Chest CT, axial plane, 120 kVp, kernel STANDARD. Slice 202/516 from the bottom of the scan; thickness 1.25 mm; image width 420 mm.
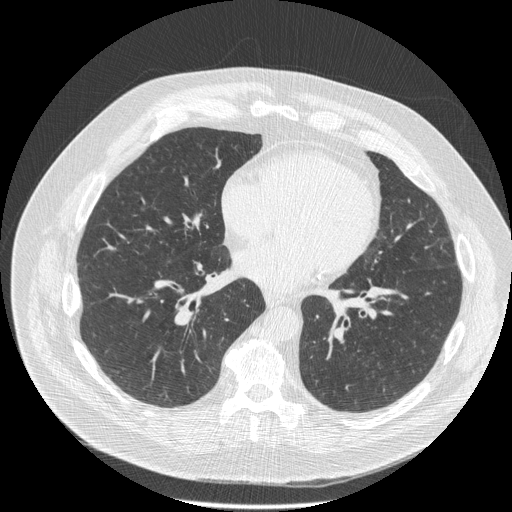
None of the four readers outlined a nodule of 3 mm or more on this slice.